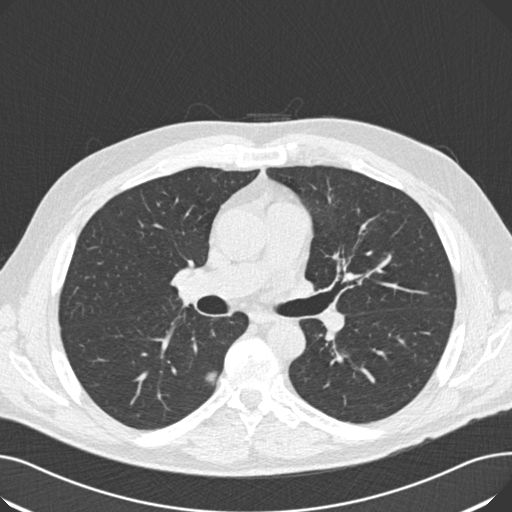
One axial slice (100 of 181, counting up from the lowest) of a chest CT acquired at 120 kVp with the B30f kernel; the image is 370 mm wide and the slice is 2.00 mm thick.
Pulmonary nodule, outlined by two of the four readers. Box on this slice left=204, top=371, right=217, bottom=386, the union of the readers' outlines on this slice; median longest diameter on this slice 10.9 mm (readers' outlines 10.5–11.2 mm). Ratings, median across the readers with their spread, for the whole nodule: median texture 3/5 (part-solid) (readers ranged 2/5 to 4/5); margin 3.5/5 at the median of two readers, spread 3/5 to 4/5; median sphericity 3.5/5 (readers ranged 3/5 (ovoid) to 4/5); calcification absent, both readers agreeing; internal structure soft tissue, both readers agreeing; subtlety 4/5 from both readers; malignancy likelihood 3.5/5 at the median of two readers, spread 3–4. Scale key (1–5): texture non-solid→solid, margin indistinct→circumscribed, sphericity linear→round, subtlety extremely subtle→obvious, malignancy likelihood highly unlikely→highly suspicious of cancer. Box edges are in pixels from the top-left corner of the image.